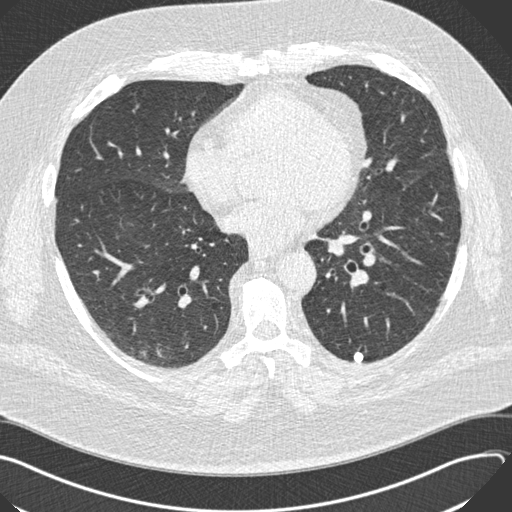
Slice 84/187 of a chest CT, counting up from the lowest; image width 380 mm, slice thickness 2.00 mm. Pulmonary nodule, outlined by all four readers. Box on this slice left=353, top=351, right=364, bottom=363, the union of the readers' outlines on this slice; longest diameter on this slice 8.3–10.3 mm across the four outlines. Ratings across the readers, for the whole nodule: texture 5/5 (solid), all four readers agreeing; margin from 4/5 to 5/5 (circumscribed) across the four readers; sphericity from 3/5 (ovoid) to 5/5 (round) across the four readers; calcification: solid calcification (three), absent (one); internal structure soft tissue, all four readers agreeing; subtlety rated between 4 and 5 out of 5 by the four readers; malignancy likelihood rated between 1 and 5 out of 5 by the four readers. Scale key (1–5): texture non-solid→solid, margin indistinct→circumscribed, sphericity linear→round, subtlety extremely subtle→obvious, malignancy likelihood highly unlikely→highly suspicious of cancer. Box edges are in pixels from the top-left corner of the image.
Scan settings: 120 kVp, B30f reconstruction kernel.